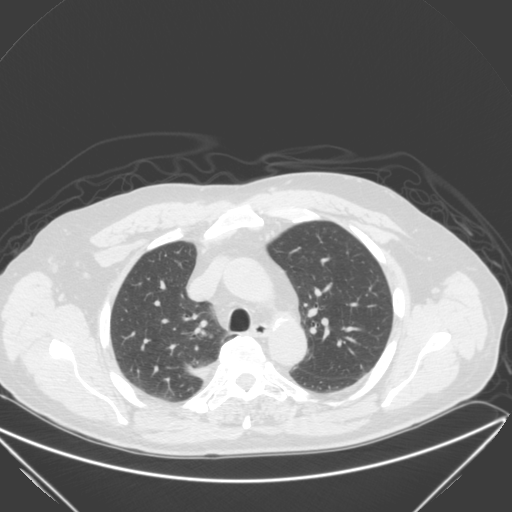
Chest CT, axial plane, 120 kVp, kernel B. Slice 193/280 from the bottom of the scan; thickness 2.00 mm; image width 412 mm.
Pulmonary nodule at left=209, top=335, right=213, bottom=339 (box = that reader's outline on this slice), outlined by one of the four readers; longest diameter on this slice 4.6 mm. Ratings by that reader, for the whole nodule: texture 5/5 (solid); margin 5/5 (circumscribed); sphericity 5/5 (round); calcification absent; internal structure soft tissue; subtlety 5/5; malignancy likelihood 3/5. Scale key (1–5): texture non-solid→solid, margin indistinct→circumscribed, sphericity linear→round, subtlety extremely subtle→obvious, malignancy likelihood highly unlikely→highly suspicious of cancer. Box edges are in pixels from the top-left corner of the image.